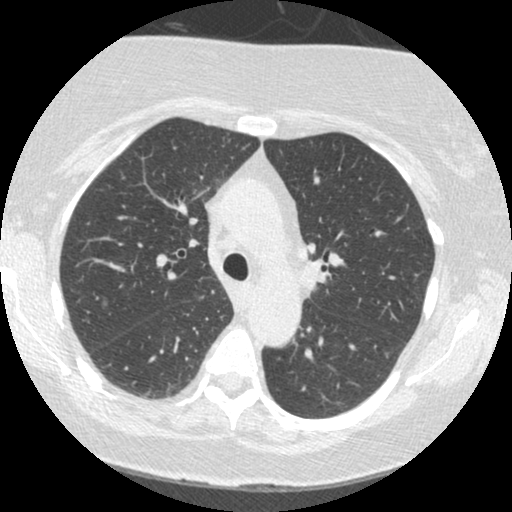
Axial slice 232 of 372 of a chest CT (slice 1 is the lowest), reconstructed with the STANDARD kernel at 120 kVp; 1.25 mm slice thickness and 300 mm image width.
Pulmonary nodule outlined by three of the four readers; box left=102, top=298, right=107, bottom=309 (the union of the readers' outlines on this slice); the three outlines give a longest diameter on this slice between 4.3 and 6.7 mm. Ratings across the readers, for the whole nodule: texture from 1/5 (non-solid) to 4/5 across the three readers; margin from 1/5 (indistinct) to 4/5 across the three readers; sphericity from 4/5 to 5/5 (round) across the three readers; calcification absent from all three readers; internal structure soft tissue from all three readers; subtlety 2–4/5 (the readers disagree); malignancy likelihood 3–4/5 (the readers disagree). Scale key (1–5): texture non-solid→solid, margin indistinct→circumscribed, sphericity linear→round, subtlety extremely subtle→obvious, malignancy likelihood highly unlikely→highly suspicious of cancer. Box edges are in pixels from the top-left corner of the image.